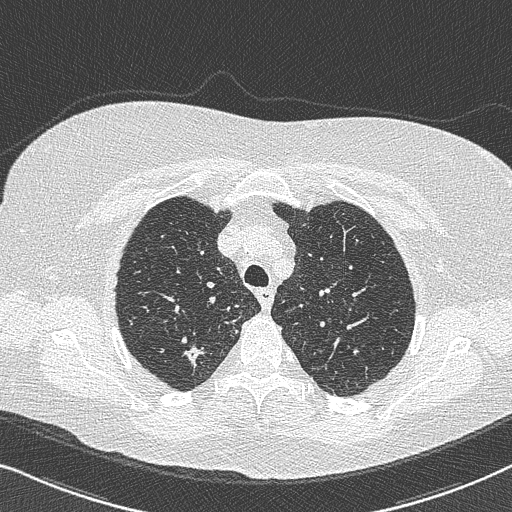
This is axial slice 582 of 733 (slice 1 is the lowest) of a chest CT; the image is 326 mm wide and the slice is 0.60 mm thick. Pulmonary nodule outlined by all four readers; box left=180, top=344, right=207, bottom=371 (the union of the readers' outlines on this slice); longest diameter on this slice 15.1 mm on average over the four outlines (11.5–17.4 mm). The readers' prevailing ratings and who disagreed, for the whole nodule: texture 5/5 (solid) by three of four readers; the rest gave 4/5 (one); margin 3/5 by two of four readers; the rest gave 1/5 (indistinct) (one), 4/5 (one); sphericity 3/5 (ovoid) by two of four readers; the rest gave 2/5 (one), 5/5 (round) (one); calcification absent from all four readers; internal structure soft tissue from all four readers; subtlety 5/5 by three of four readers; the rest gave 4/5 (one); malignancy likelihood 4/5 by three of four readers; the rest gave 5/5 (one). Scale key (1–5): texture non-solid→solid, margin indistinct→circumscribed, sphericity linear→round, subtlety extremely subtle→obvious, malignancy likelihood highly unlikely→highly suspicious of cancer. Box edges are in pixels from the top-left corner of the image.
Tube voltage 120 kVp; convolution kernel B50f.